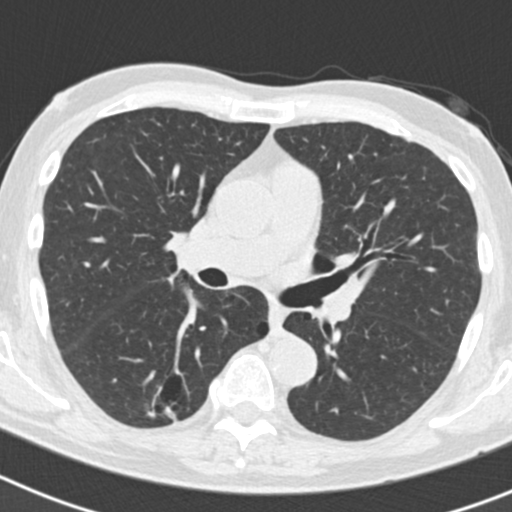
Axial slice 111 of 186 of a chest CT (slice 1 is the lowest), reconstructed with the B30f kernel at 120 kVp; 2.00 mm slice thickness and 300 mm image width.
Pulmonary nodule at left=165, top=406, right=177, bottom=419 (box = the union of the readers' outlines on this slice), outlined by three of the four readers, two of them on this slice; longest diameter on this slice 10.0 mm on average over the two outlines (10.0 mm). Ratings, by the readers' most common answer with dissent counted, for the whole nodule: texture 4/5 by two of three readers; the rest gave 5/5 (solid) (one); most readers (two of three) put margin at 3/5, others 4/5 (one); sphericity split among the readers: 2/5 (one), 3/5 (ovoid) (one), 4/5 (one); calcification absent from all three readers; internal structure soft tissue from all three readers; subtlety 5/5 by two of three readers; the rest gave 4/5 (one); most readers (two of three) put malignancy likelihood at 5/5, others 3/5 (one). Scale key (1–5): texture non-solid→solid, margin indistinct→circumscribed, sphericity linear→round, subtlety extremely subtle→obvious, malignancy likelihood highly unlikely→highly suspicious of cancer. Box edges are in pixels from the top-left corner of the image.